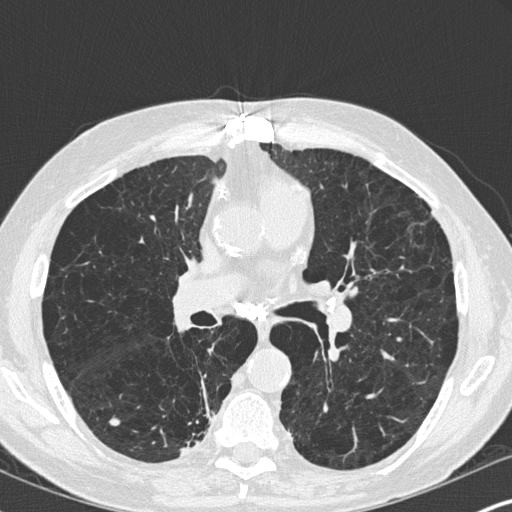
Axial chest CT slice 181 of 347 (counted from the lowest slice); 1.00 mm thick, image width 320 mm. Pulmonary nodule, outlined by all four readers. Box on this slice left=108, top=417, right=120, bottom=426, the union of the readers' outlines on this slice; median longest diameter on this slice 7.4 mm (readers' outlines 7.1–7.8 mm). Ratings, median across the readers with their spread, for the whole nodule: texture 5/5 (solid), all four readers agreeing; margin 5/5 (circumscribed) from all four readers; median sphericity 3.5/5 (readers ranged 3/5 (ovoid) to 4/5); calcification absent from all four readers; internal structure soft tissue from all four readers; median subtlety 4.5/5 (readers ranged 4–5); malignancy likelihood 3/5 from all four readers. Scale key (1–5): texture non-solid→solid, margin indistinct→circumscribed, sphericity linear→round, subtlety extremely subtle→obvious, malignancy likelihood highly unlikely→highly suspicious of cancer. Box edges are in pixels from the top-left corner of the image.
Tube voltage 120 kVp; convolution kernel B45f.